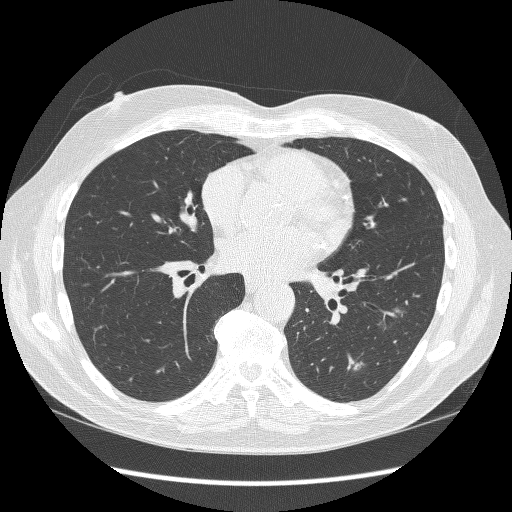
Axial slice 160 of 298 of a chest CT (slice 1 is the lowest), reconstructed with the BONE kernel at 120 kVp; 1.25 mm slice thickness and 368 mm image width.
Pulmonary nodule at left=353, top=362, right=364, bottom=371 (box = the union of the readers' outlines on this slice), outlined by three of the four readers; longest diameter on this slice 8.5 mm on average over the three outlines (8.2–8.8 mm). Ratings, by the readers' most common answer with dissent counted, for the whole nodule: texture split among the readers: 3/5 (part-solid) (one), 4/5 (one), 5/5 (solid) (one); margin split among the readers: 2/5 (one), 3/5 (one), 4/5 (one); sphericity 3/5 (ovoid) by two of three readers; the rest gave 2/5 (one); calcification absent, all three readers agreeing; internal structure soft tissue, all three readers agreeing; most readers (two of three) put subtlety at 4/5, others 3/5 (one); malignancy likelihood 4/5 by two of three readers; the rest gave 2/5 (one). Scale key (1–5): texture non-solid→solid, margin indistinct→circumscribed, sphericity linear→round, subtlety extremely subtle→obvious, malignancy likelihood highly unlikely→highly suspicious of cancer. Box edges are in pixels from the top-left corner of the image.